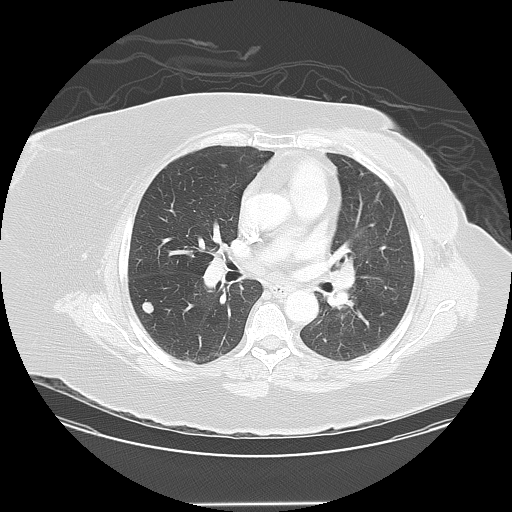
One axial slice (83 of 133, counting up from the lowest) of a chest CT acquired at 120 kVp with the LUNG kernel; the image is 440 mm wide and the slice is 2.50 mm thick.
Pulmonary nodule, outlined by all four readers. Box on this slice left=142, top=302, right=154, bottom=314, the union of the readers' outlines on this slice; the four outlines give a longest diameter on this slice between 10.5 and 12.4 mm. Ratings across the readers, for the whole nodule: texture 5/5 (solid), all four readers agreeing; margin from 4/5 to 5/5 (circumscribed) across the four readers; sphericity from 3/5 (ovoid) to 4/5 across the four readers; calcification absent, all four readers agreeing; internal structure soft tissue, all four readers agreeing; subtlety rated between 4 and 5 out of 5 by the four readers; malignancy likelihood from 2/5 to 5/5 across the four readers. Scale key (1–5): texture non-solid→solid, margin indistinct→circumscribed, sphericity linear→round, subtlety extremely subtle→obvious, malignancy likelihood highly unlikely→highly suspicious of cancer. Box edges are in pixels from the top-left corner of the image.